Axial slice 248 of 290 of a chest CT (slice 1 is the lowest), reconstructed with the D kernel at 120 kVp; 1.00 mm slice thickness and 339 mm image width.
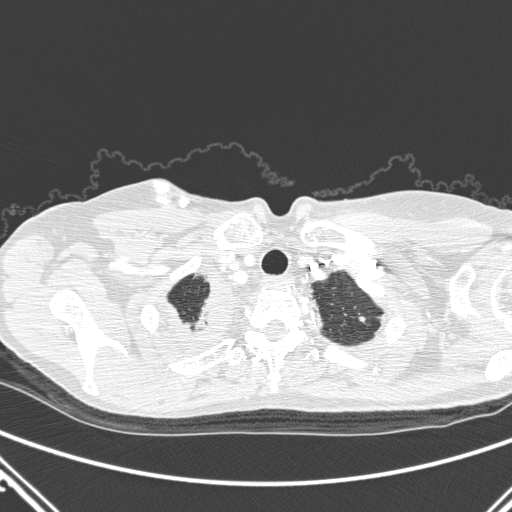
Pulmonary nodule outlined by three of the four readers; box left=357, top=316, right=366, bottom=323 (the union of the readers' outlines on this slice); longest diameter on this slice 5.3 mm on average over the three outlines (3.9–7.0 mm). Ratings, by the readers' most common answer with dissent counted, for the whole nodule: texture 5/5 (solid) from all three readers; margin 5/5 (circumscribed), all three readers agreeing; sphericity 5/5 (round), all three readers agreeing; calcification absent from all three readers; internal structure soft tissue, all three readers agreeing; most readers (two of three) put subtlety at 4/5, others 5/5 (one); malignancy likelihood 2/5 by two of three readers; the rest gave 3/5 (one). Scale key (1–5): texture non-solid→solid, margin indistinct→circumscribed, sphericity linear→round, subtlety extremely subtle→obvious, malignancy likelihood highly unlikely→highly suspicious of cancer. Box edges are in pixels from the top-left corner of the image.